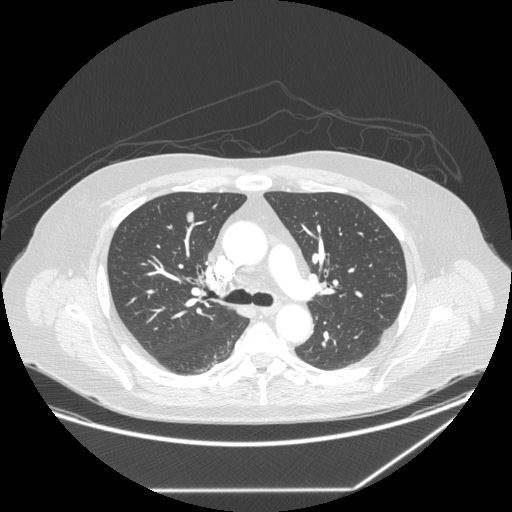
One axial slice (168 of 258, counting up from the lowest) of a chest CT acquired at 120 kVp with the STANDARD kernel; the image is 440 mm wide and the slice is 1.25 mm thick.
Pulmonary nodule, outlined by all four readers. Box on this slice left=186, top=211, right=194, bottom=223, the union of the readers' outlines on this slice; longest diameter on this slice 9.7 mm on average over the four outlines (9.0–10.9 mm). Ratings, by the readers' most common answer with dissent counted, for the whole nodule: texture 5/5 (solid), all four readers agreeing; most readers (three of four) put margin at 5/5 (circumscribed), others 4/5 (one); most readers (three of four) put sphericity at 3/5 (ovoid), others 5/5 (round) (one); calcification absent from all four readers; internal structure soft tissue from all four readers; subtlety 5/5 by two of four readers; the rest gave 3/5 (one), 4/5 (one); malignancy likelihood 3/5 by two of four readers; the rest gave 2/5 (one), 4/5 (one). Scale key (1–5): texture non-solid→solid, margin indistinct→circumscribed, sphericity linear→round, subtlety extremely subtle→obvious, malignancy likelihood highly unlikely→highly suspicious of cancer. Box edges are in pixels from the top-left corner of the image.